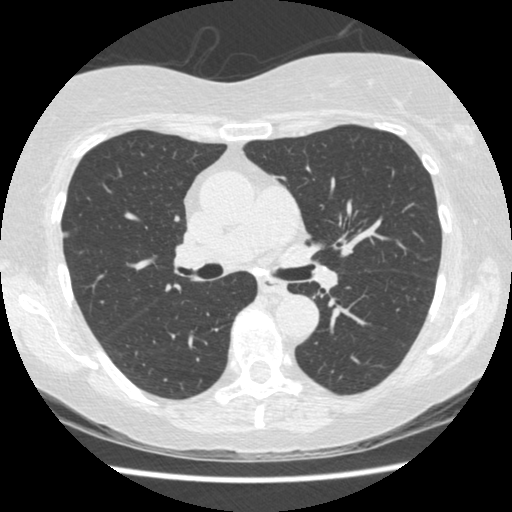
One axial slice (249 of 458, counting up from the lowest) of a chest CT acquired at 120 kVp with the STANDARD kernel; the image is 320 mm wide and the slice is 1.25 mm thick.
Pulmonary nodule, outlined by two of the four readers. Box on this slice left=62, top=232, right=69, bottom=237, the union of the readers' outlines on this slice; longest diameter on this slice 4.9 mm on average over the two outlines (4.4–5.4 mm). The readers' prevailing ratings and who disagreed, for the whole nodule: texture split among the readers: 2/5 (one), 5/5 (solid) (one); margin split among the readers: 2/5 (one), 5/5 (circumscribed) (one); sphericity split among the readers: 3/5 (ovoid) (one), 4/5 (one); calcification absent, both readers agreeing; internal structure soft tissue, both readers agreeing; subtlety split among the readers: 3/5 (one), 4/5 (one); malignancy likelihood split among the readers: 2/5 (one), 3/5 (one). Scale key (1–5): texture non-solid→solid, margin indistinct→circumscribed, sphericity linear→round, subtlety extremely subtle→obvious, malignancy likelihood highly unlikely→highly suspicious of cancer. Box edges are in pixels from the top-left corner of the image.